One axial slice (320 of 376, counting up from the lowest) of a chest CT acquired at 120 kVp with the B30f kernel; the image is 236 mm wide and the slice is 0.75 mm thick.
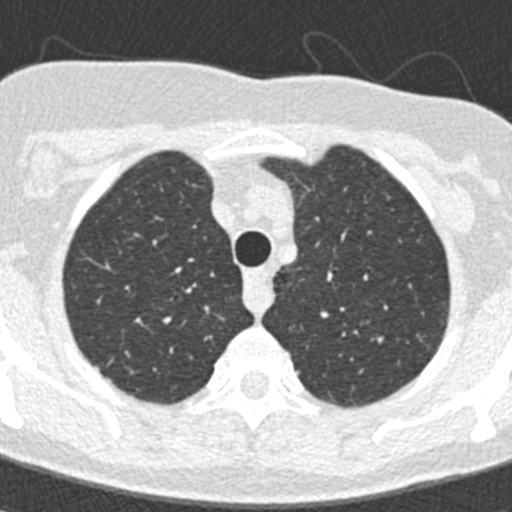
Pulmonary nodule, outlined by one of the four readers. Box on this slice left=106, top=376, right=111, bottom=383, that reader's outline on this slice; longest diameter on this slice 3.7 mm. That reader's ratings, for the whole nodule: texture 5/5 (solid); margin 4/5; sphericity 3/5 (ovoid); calcification absent; internal structure soft tissue; subtlety 5/5; malignancy likelihood 3/5. Scale key (1–5): texture non-solid→solid, margin indistinct→circumscribed, sphericity linear→round, subtlety extremely subtle→obvious, malignancy likelihood highly unlikely→highly suspicious of cancer. Box edges are in pixels from the top-left corner of the image.